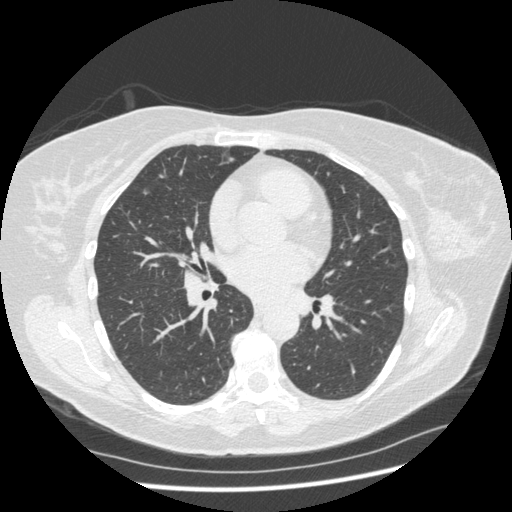
Axial chest CT slice 217 of 436 (counted from the lowest slice); tube voltage 120 kVp, convolution kernel STANDARD; slices 1.25 mm thick, image width 360 mm.
Pulmonary nodule at left=141, top=191, right=148, bottom=195 (box = the one reader's outline on this slice), outlined by two of the four readers, one of them on this slice; longest diameter on this slice 5.1 mm. Ratings, median across the readers with their spread, for the whole nodule: texture 5/5 (solid), both readers agreeing; margin 3.5/5 at the median of two readers, spread 3/5 to 4/5; sphericity 3.5/5 at the median of two readers, spread 3/5 (ovoid) to 4/5; calcification absent from both readers; internal structure soft tissue from both readers; median subtlety 3.5/5 (readers ranged 3–4); median malignancy likelihood 3/5 (readers ranged 2–4). Scale key (1–5): texture non-solid→solid, margin indistinct→circumscribed, sphericity linear→round, subtlety extremely subtle→obvious, malignancy likelihood highly unlikely→highly suspicious of cancer. Box edges are in pixels from the top-left corner of the image.